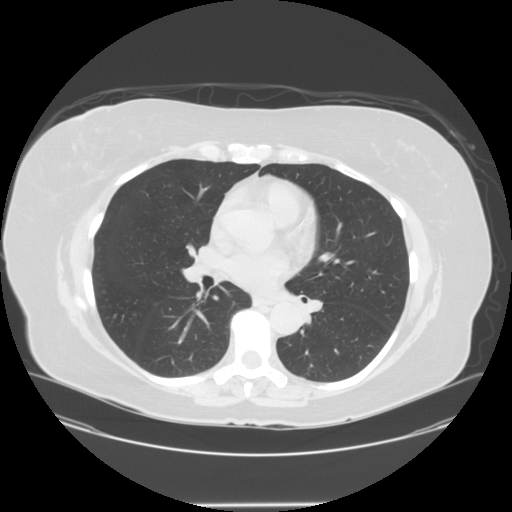
This is axial slice 87 of 150 (slice 1 is the lowest) of a chest CT; the image is 420 mm wide and the slice is 2.50 mm thick. No nodule of 3 mm or larger was outlined by any of the four readers on this slice.
Acquired at 120 kVp and reconstructed with the STANDARD kernel.